Axial slice 38 of 150 of a chest CT (slice 1 is the lowest), reconstructed with the STANDARD kernel at 120 kVp; 2.50 mm slice thickness and 420 mm image width.
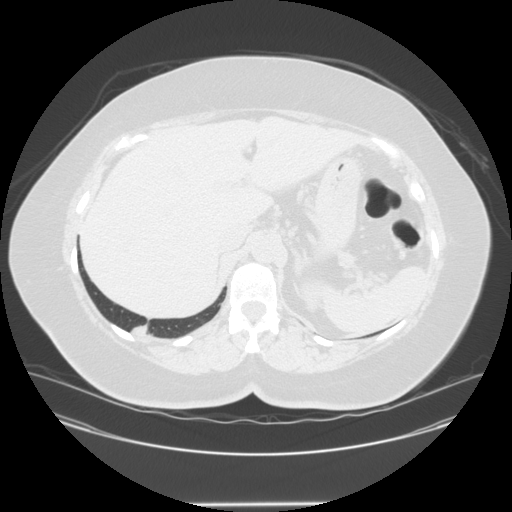
Pulmonary nodule, outlined by three of the four readers, two of them on this slice. Box on this slice left=131, top=323, right=146, bottom=335, the union of the readers' outlines on this slice; longest diameter on this slice 11.2–12.2 mm across the two outlines. Ratings across the readers, for the whole nodule: texture 5/5 (solid) from all three readers; margin from 2/5 to 4/5 across the three readers; sphericity from 3/5 (ovoid) to 5/5 (round) across the three readers; calcification absent, all three readers agreeing; internal structure soft tissue, all three readers agreeing; subtlety 5/5, all three readers agreeing; malignancy likelihood 5/5 from all three readers. Scale key (1–5): texture non-solid→solid, margin indistinct→circumscribed, sphericity linear→round, subtlety extremely subtle→obvious, malignancy likelihood highly unlikely→highly suspicious of cancer. Box edges are in pixels from the top-left corner of the image.